Axial slice 203 of 276 of a chest CT (slice 1 is the lowest), reconstructed with the D kernel at 120 kVp; 2.00 mm slice thickness and 316 mm image width.
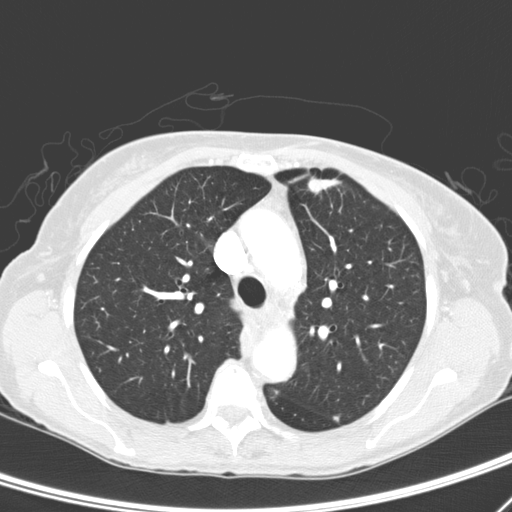
Three pulmonary nodules on this slice, listed from the image's left to its right. (1) Pulmonary nodule at left=265, top=387, right=276, bottom=398 (box = the one reader's outline on this slice), outlined by two of the four readers, one of them on this slice; longest diameter on this slice 9.6 mm. Ratings across the readers, for the whole nodule: texture from 1/5 (non-solid) to 3/5 (part-solid) across the two readers; margin from 1/5 (indistinct) to 2/5 across the two readers; sphericity from 3/5 (ovoid) to 4/5 across the two readers; calcification absent from both readers; internal structure soft tissue from both readers; subtlety from 3/5 to 5/5 across the two readers; malignancy likelihood from 3/5 to 4/5 across the two readers. (2) Pulmonary nodule, outlined by three of the four readers. Box on this slice left=306, top=176, right=342, bottom=195, the union of the readers' outlines on this slice; longest diameter on this slice 21.0 mm on average over the three outlines (18.8–22.8 mm). Ratings, by the readers' most common answer with dissent counted, for the whole nodule: most readers (two of three) put texture at 4/5, others 5/5 (solid) (one); margin 2/5 by two of three readers; the rest gave 4/5 (one); most readers (two of three) put sphericity at 3/5 (ovoid), others 4/5 (one); calcification absent, all three readers agreeing; internal structure soft tissue, all three readers agreeing; subtlety 5/5 from all three readers; malignancy likelihood 5/5, all three readers agreeing. (3) Pulmonary nodule outlined by two of the four readers; box left=334, top=417, right=338, bottom=421 (the union of the readers' outlines on this slice); longest diameter on this slice 3.5 mm across the two outlines. The readers' ratings, as ranges where they differ, for the whole nodule: texture from 2/5 to 4/5 across the two readers; margin from 2/5 to 4/5 across the two readers; sphericity from 2/5 to 3/5 (ovoid) across the two readers; calcification absent from both readers; internal structure soft tissue from both readers; subtlety rated between 3 and 4 out of 5 by the two readers; malignancy likelihood 3/5, both readers agreeing. Scale key (1–5): texture non-solid→solid, margin indistinct→circumscribed, sphericity linear→round, subtlety extremely subtle→obvious, malignancy likelihood highly unlikely→highly suspicious of cancer. Box edges are in pixels from the top-left corner of the image.